Chest CT, axial plane, 120 kVp, kernel STANDARD. Slice 80/145 from the bottom of the scan; thickness 2.50 mm; image width 320 mm.
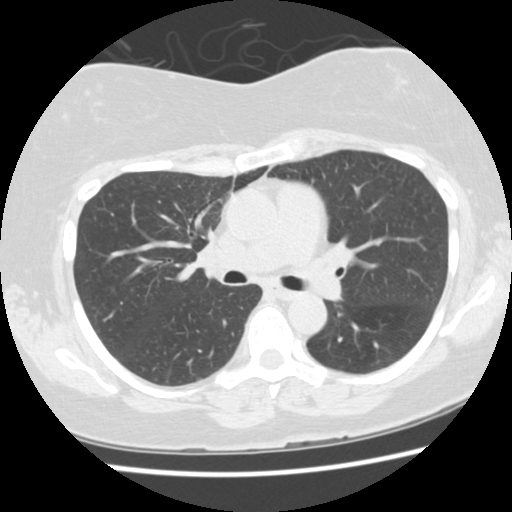
Pulmonary nodule, outlined by two of the four readers, one of them on this slice. Box on this slice left=196, top=377, right=202, bottom=381, the one reader's outline on this slice; longest diameter on this slice 4.2 mm. The readers' ratings, as ranges where they differ, for the whole nodule: texture 5/5 (solid) from both readers; margin 4/5 from both readers; sphericity from 3/5 (ovoid) to 5/5 (round) across the two readers; calcification absent, both readers agreeing; internal structure soft tissue, both readers agreeing; subtlety rated between 2 and 5 out of 5 by the two readers; malignancy likelihood 2–3/5 (the readers disagree). Scale key (1–5): texture non-solid→solid, margin indistinct→circumscribed, sphericity linear→round, subtlety extremely subtle→obvious, malignancy likelihood highly unlikely→highly suspicious of cancer. Box edges are in pixels from the top-left corner of the image.